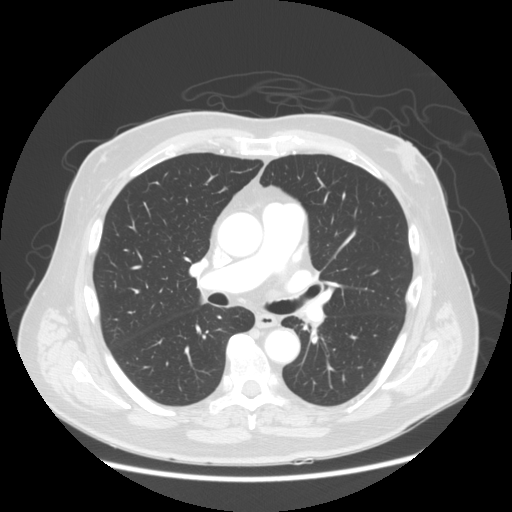
One axial slice (74 of 128, counting up from the lowest) of a chest CT acquired at 120 kVp with the STANDARD kernel; the image is 400 mm wide and the slice is 2.50 mm thick.
No nodule 3 mm or larger was outlined here by any reader.